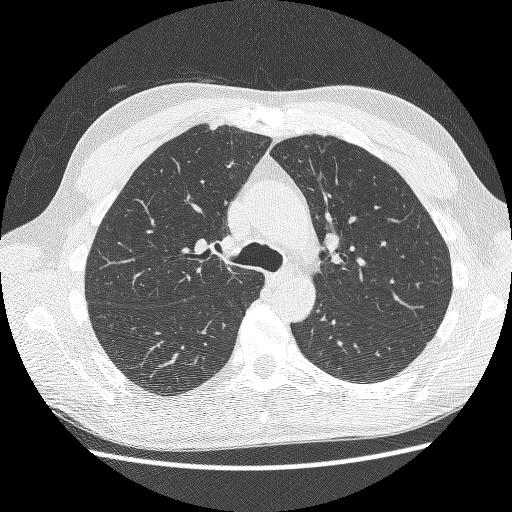
Chest CT, axial plane, 120 kVp, kernel BONE. Slice 168/252 from the bottom of the scan; thickness 1.25 mm; image width 360 mm.
The readers outlined no nodule of 3 mm or more on this slice.